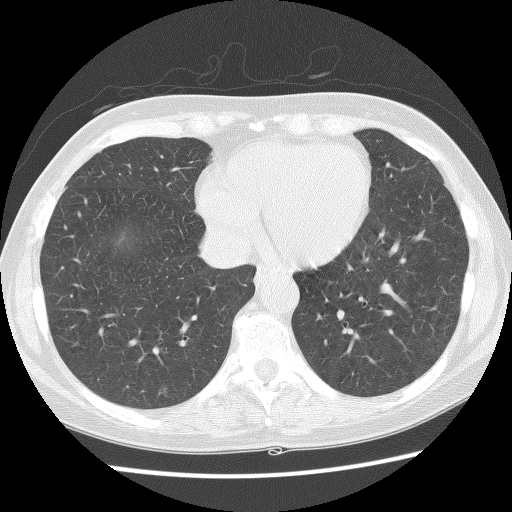
This is axial slice 53 of 132 (slice 1 is the lowest) of a chest CT; the image is 330 mm wide and the slice is 2.50 mm thick. Pulmonary nodule at left=159, top=384, right=168, bottom=393 (box = that reader's outline on this slice), outlined by one of the four readers; longest diameter on this slice 7.3 mm. Ratings by that reader, for the whole nodule: texture 1/5 (non-solid); margin 1/5 (indistinct); sphericity 5/5 (round); calcification absent; internal structure soft tissue; subtlety 1/5; malignancy likelihood 2/5. Scale key (1–5): texture non-solid→solid, margin indistinct→circumscribed, sphericity linear→round, subtlety extremely subtle→obvious, malignancy likelihood highly unlikely→highly suspicious of cancer. Box edges are in pixels from the top-left corner of the image.
Acquired at 140 kVp and reconstructed with the BONE kernel.